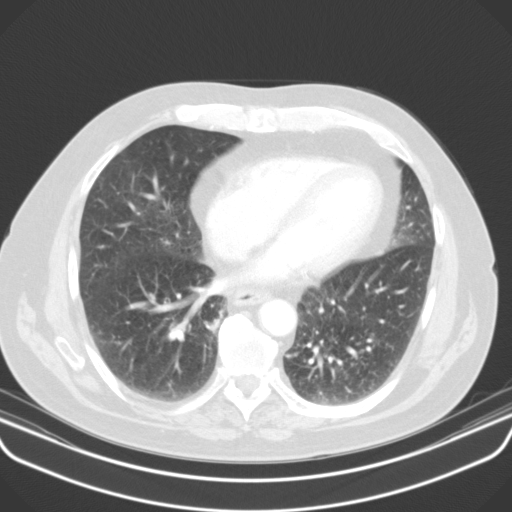
Axial chest CT slice 49 of 107 (counted from the lowest slice); 3.00 mm thick, image width 380 mm. Pulmonary nodule at left=207, top=320, right=220, bottom=331 (box = that reader's outline on this slice), outlined by one of the four readers; longest diameter on this slice 10.6 mm. That reader's ratings, for the whole nodule: texture 4/5; margin 4/5; sphericity 3/5 (ovoid); calcification absent; internal structure soft tissue; subtlety 4/5; malignancy likelihood 3/5. Scale key (1–5): texture non-solid→solid, margin indistinct→circumscribed, sphericity linear→round, subtlety extremely subtle→obvious, malignancy likelihood highly unlikely→highly suspicious of cancer. Box edges are in pixels from the top-left corner of the image.
Acquired at 130 kVp and reconstructed with the B31s kernel.